Axial slice 91 of 253 of a chest CT (slice 1 is the lowest), reconstructed with the STANDARD kernel at 120 kVp; 1.25 mm slice thickness and 380 mm image width.
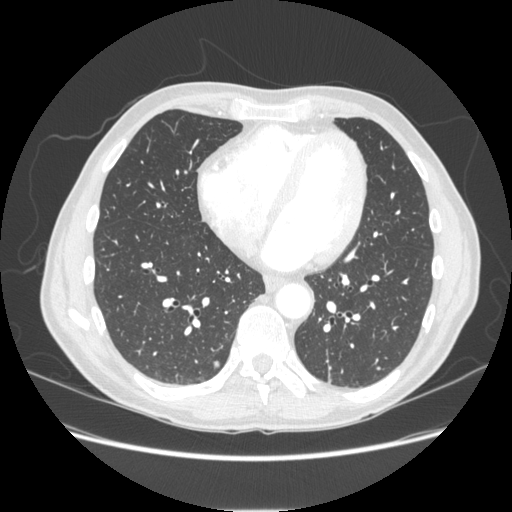
Pulmonary nodule outlined by all four readers; box left=212, top=361, right=221, bottom=368 (the union of the readers' outlines on this slice); median longest diameter on this slice 5.9 mm (readers' outlines 5.4–7.6 mm). Median ratings and the readers' spread, for the whole nodule: texture 5/5 (solid), all four readers agreeing; margin 5/5 (circumscribed) at the median of four readers, spread 4/5 to 5/5 (circumscribed); sphericity 4.5/5 at the median of four readers, spread 4/5 to 5/5 (round); calcification absent from all four readers; internal structure soft tissue from all four readers; median subtlety 3.5/5 (readers ranged 3–4); median malignancy likelihood 2.5/5 (readers ranged 2–4). Scale key (1–5): texture non-solid→solid, margin indistinct→circumscribed, sphericity linear→round, subtlety extremely subtle→obvious, malignancy likelihood highly unlikely→highly suspicious of cancer. Box edges are in pixels from the top-left corner of the image.